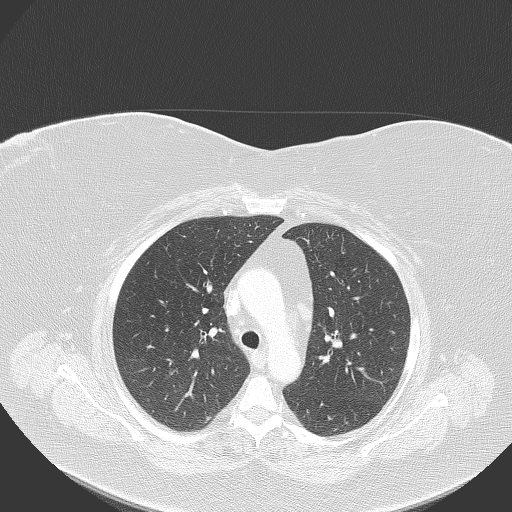
Chest CT, axial plane, 120 kVp, kernel B70f. Slice 238/320 from the bottom of the scan; thickness 2.00 mm; image width 393 mm.
Pulmonary nodule, outlined by two of the four readers. Box on this slice left=204, top=416, right=212, bottom=423, the union of the readers' outlines on this slice; longest diameter on this slice 7.4 mm on average over the two outlines (7.1–7.7 mm). Ratings, by the readers' most common answer with dissent counted, for the whole nodule: texture split among the readers: 1/5 (non-solid) (one), 4/5 (one); margin split among the readers: 2/5 (one), 3/5 (one); sphericity split among the readers: 3/5 (ovoid) (one), 5/5 (round) (one); calcification absent, both readers agreeing; internal structure soft tissue, both readers agreeing; subtlety split among the readers: 1/5 (one), 3/5 (one); malignancy likelihood split among the readers: 2/5 (one), 3/5 (one). Scale key (1–5): texture non-solid→solid, margin indistinct→circumscribed, sphericity linear→round, subtlety extremely subtle→obvious, malignancy likelihood highly unlikely→highly suspicious of cancer. Box edges are in pixels from the top-left corner of the image.